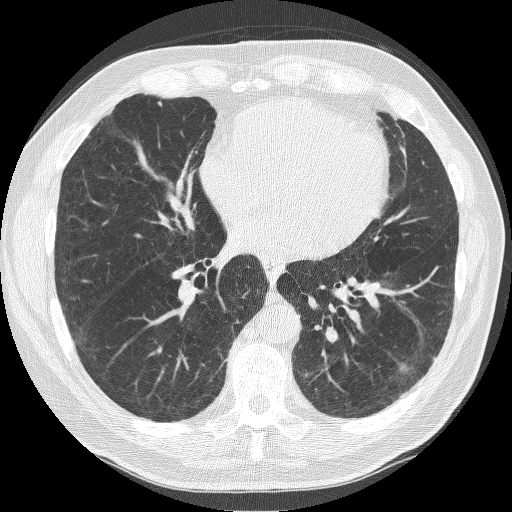
Axial slice 97 of 237 of a chest CT (slice 1 is the lowest), reconstructed with the BONE kernel at 120 kVp; 1.25 mm slice thickness and 340 mm image width.
Pulmonary nodule, outlined by two of the four readers. Box on this slice left=156, top=101, right=162, bottom=107, the union of the readers' outlines on this slice; longest diameter on this slice 4.9 mm on average over the two outlines (4.3–5.6 mm). The readers' prevailing ratings and who disagreed, for the whole nodule: texture 5/5 (solid), both readers agreeing; margin split among the readers: 4/5 (one), 5/5 (circumscribed) (one); sphericity split among the readers: 2/5 (one), 4/5 (one); calcification absent, both readers agreeing; internal structure soft tissue from both readers; subtlety split among the readers: 4/5 (one), 5/5 (one); malignancy likelihood 3/5, both readers agreeing. Scale key (1–5): texture non-solid→solid, margin indistinct→circumscribed, sphericity linear→round, subtlety extremely subtle→obvious, malignancy likelihood highly unlikely→highly suspicious of cancer. Box edges are in pixels from the top-left corner of the image.